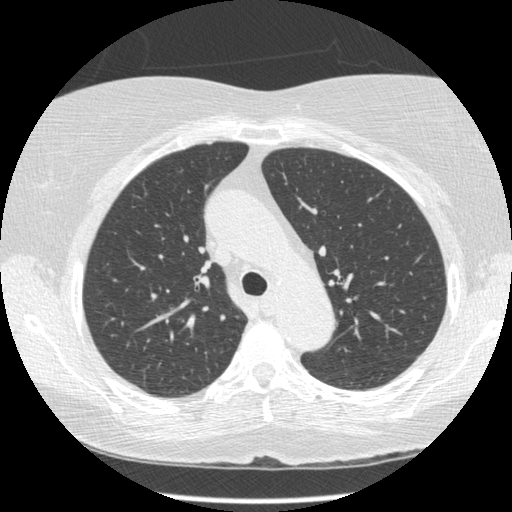
This is axial slice 344 of 484 (slice 1 is the lowest) of a chest CT; the image is 340 mm wide and the slice is 1.25 mm thick. None of the four readers outlined a nodule of 3 mm or more on this slice.
Scan settings: 120 kVp, STANDARD reconstruction kernel.